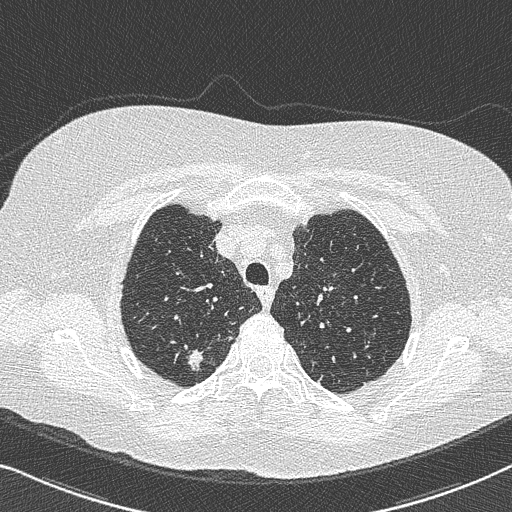
Chest CT, axial plane, 120 kVp, kernel B50f. Slice 590/733 from the bottom of the scan; thickness 0.60 mm; image width 326 mm.
Pulmonary nodule at left=187, top=348, right=204, bottom=372 (box = the union of the readers' outlines on this slice), outlined by all four readers; longest diameter on this slice 14.0 mm on average over the four outlines (12.5–16.1 mm). The readers' prevailing ratings and who disagreed, for the whole nodule: texture 5/5 (solid) by three of four readers; the rest gave 4/5 (one); margin 3/5 by two of four readers; the rest gave 1/5 (indistinct) (one), 4/5 (one); sphericity 3/5 (ovoid) by two of four readers; the rest gave 2/5 (one), 5/5 (round) (one); calcification absent from all four readers; internal structure soft tissue from all four readers; most readers (three of four) put subtlety at 5/5, others 4/5 (one); most readers (three of four) put malignancy likelihood at 4/5, others 5/5 (one). Scale key (1–5): texture non-solid→solid, margin indistinct→circumscribed, sphericity linear→round, subtlety extremely subtle→obvious, malignancy likelihood highly unlikely→highly suspicious of cancer. Box edges are in pixels from the top-left corner of the image.